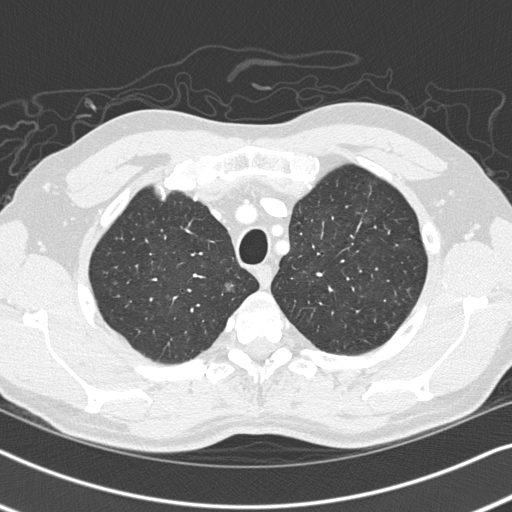
Chest CT, axial plane, 120 kVp, kernel B45f. Slice 270/326 from the bottom of the scan; thickness 1.00 mm; image width 330 mm.
Pulmonary nodule outlined by all four readers; box left=223, top=282, right=235, bottom=293 (the union of the readers' outlines on this slice); the four outlines give a longest diameter on this slice between 7.9 and 9.2 mm. Ratings across the readers, for the whole nodule: texture from 1/5 (non-solid) to 3/5 (part-solid) across the four readers; margin from 2/5 to 5/5 (circumscribed) across the four readers; sphericity from 4/5 to 5/5 (round) across the four readers; calcification absent from all four readers; internal structure soft tissue from all four readers; subtlety from 1/5 to 4/5 across the four readers; malignancy likelihood 2–3/5 (the readers disagree). Scale key (1–5): texture non-solid→solid, margin indistinct→circumscribed, sphericity linear→round, subtlety extremely subtle→obvious, malignancy likelihood highly unlikely→highly suspicious of cancer. Box edges are in pixels from the top-left corner of the image.